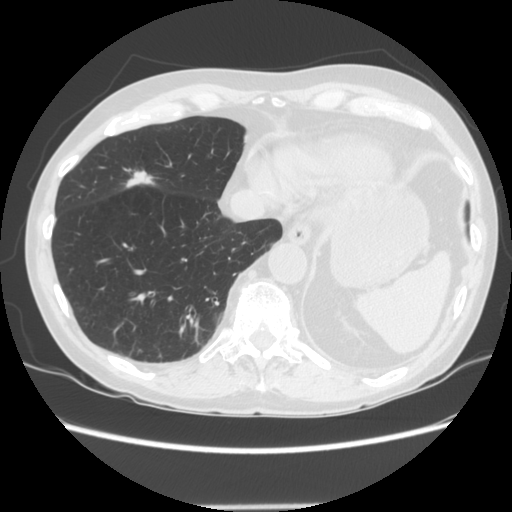
Axial slice 44 of 143 of a chest CT (slice 1 is the lowest), reconstructed with the STANDARD kernel at 120 kVp; 2.50 mm slice thickness and 360 mm image width.
Pulmonary nodule outlined by all four readers; box left=124, top=169, right=156, bottom=189 (the union of the readers' outlines on this slice); longest diameter on this slice 20.2–22.2 mm across the four outlines. Ratings across the readers, for the whole nodule: texture from 4/5 to 5/5 (solid) across the four readers; margin from 4/5 to 5/5 (circumscribed) across the four readers; sphericity from 2/5 to 5/5 (round) across the four readers; calcification absent, all four readers agreeing; internal structure soft tissue, all four readers agreeing; subtlety 5/5 from all four readers; malignancy likelihood from 4/5 to 5/5 across the four readers. Scale key (1–5): texture non-solid→solid, margin indistinct→circumscribed, sphericity linear→round, subtlety extremely subtle→obvious, malignancy likelihood highly unlikely→highly suspicious of cancer. Box edges are in pixels from the top-left corner of the image.